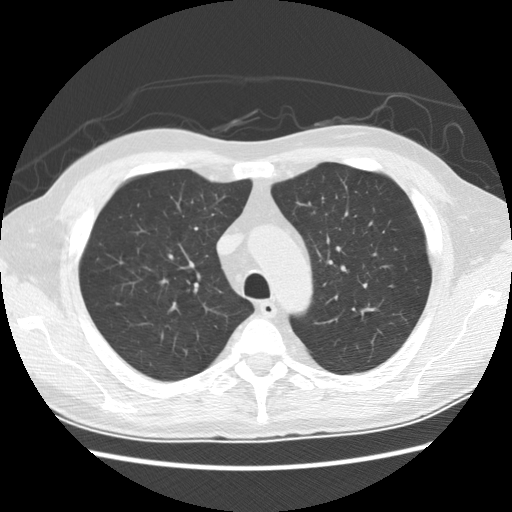
Axial chest CT slice 110 of 154 (counted from the lowest slice); 2.50 mm thick, image width 350 mm. This slice carries no reader outline of a nodule 3 mm or larger.
Scan settings: 120 kVp, STANDARD reconstruction kernel.